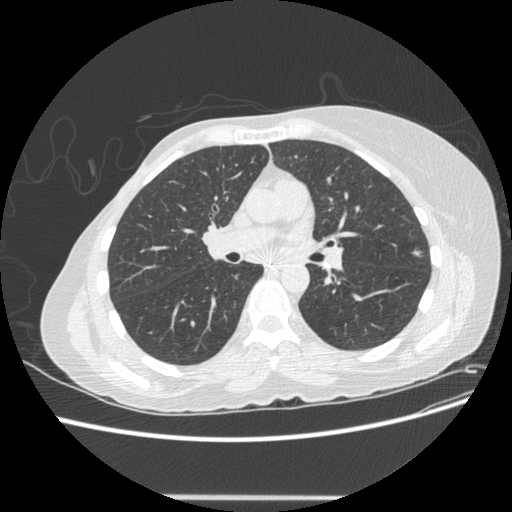
Chest CT, axial plane, 120 kVp, kernel STANDARD. Slice 258/500 from the bottom of the scan; thickness 1.25 mm; image width 360 mm.
Pulmonary nodule at left=411, top=249, right=422, bottom=257 (box = the union of the readers' outlines on this slice), outlined by all four readers; median longest diameter on this slice 7.2 mm (readers' outlines 7.2–8.2 mm). Ratings, median across the readers with their spread, for the whole nodule: texture 3/5 (part-solid) at the median of four readers, spread 1/5 (non-solid) to 5/5 (solid); median margin 3/5 (readers ranged 1/5 (indistinct) to 5/5 (circumscribed)); sphericity 4.5/5 at the median of four readers, spread 3/5 (ovoid) to 5/5 (round); calcification absent, all four readers agreeing; internal structure soft tissue from all four readers; subtlety 4.5/5 at the median of four readers, spread 3–5; median malignancy likelihood 4/5 (readers ranged 3–5). Scale key (1–5): texture non-solid→solid, margin indistinct→circumscribed, sphericity linear→round, subtlety extremely subtle→obvious, malignancy likelihood highly unlikely→highly suspicious of cancer. Box edges are in pixels from the top-left corner of the image.